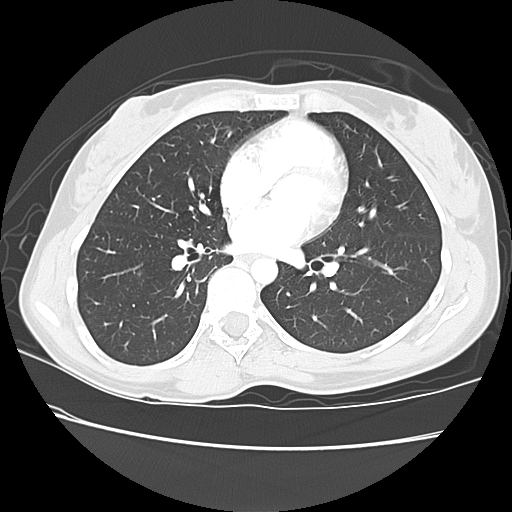
This is axial slice 72 of 140 (slice 1 is the lowest) of a chest CT; the image is 320 mm wide and the slice is 2.50 mm thick. Pulmonary nodule at left=138, top=270, right=142, bottom=276 (box = the one reader's outline on this slice), outlined by all four readers, one of them on this slice; longest diameter on this slice 4.2 mm. The readers' ratings, as ranges where they differ, for the whole nodule: texture 5/5 (solid) from all four readers; margin from 4/5 to 5/5 (circumscribed) across the four readers; sphericity from 3/5 (ovoid) to 5/5 (round) across the four readers; calcification split among the readers: solid calcification (two), absent (two); internal structure soft tissue, all four readers agreeing; subtlety from 3/5 to 5/5 across the four readers; malignancy likelihood rated between 1 and 3 out of 5 by the four readers. Scale key (1–5): texture non-solid→solid, margin indistinct→circumscribed, sphericity linear→round, subtlety extremely subtle→obvious, malignancy likelihood highly unlikely→highly suspicious of cancer. Box edges are in pixels from the top-left corner of the image.
Acquired at 120 kVp and reconstructed with the LUNG kernel.